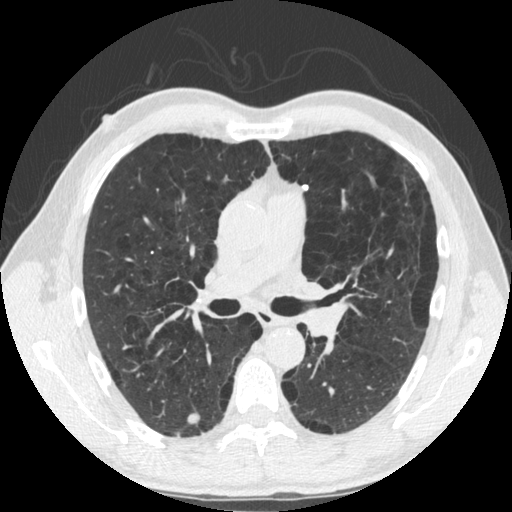
One axial slice (312 of 535, counting up from the lowest) of a chest CT acquired at 120 kVp with the STANDARD kernel; the image is 340 mm wide and the slice is 1.25 mm thick.
Two pulmonary nodules on this slice, listed from the image's left to its right. (1) Pulmonary nodule outlined by all four readers; box left=187, top=412, right=200, bottom=424 (the union of the readers' outlines on this slice); longest diameter on this slice 9.2–9.8 mm across the four outlines. The readers' ratings, as ranges where they differ, for the whole nodule: texture 5/5 (solid), all four readers agreeing; margin 5/5 (circumscribed), all four readers agreeing; sphericity from 3/5 (ovoid) to 5/5 (round) across the four readers; calcification: absent (three), laminated calcification (one); internal structure soft tissue from all four readers; subtlety 5/5 from all four readers; malignancy likelihood 1–5/5 (the readers disagree). (2) Pulmonary nodule at left=301, top=185, right=308, bottom=191 (box = the union of the readers' outlines on this slice), outlined by two of the four readers; median longest diameter on this slice 5.0 mm (readers' outlines 4.8–5.2 mm). Median ratings and the readers' spread, for the whole nodule: texture 5/5 (solid) from both readers; margin 5/5 (circumscribed) from both readers; median sphericity 4.5/5 (readers ranged 4/5 to 5/5 (round)); calcification solid calcification from both readers; internal structure soft tissue from both readers; subtlety 4/5, both readers agreeing; malignancy likelihood 1/5 from both readers. Scale key (1–5): texture non-solid→solid, margin indistinct→circumscribed, sphericity linear→round, subtlety extremely subtle→obvious, malignancy likelihood highly unlikely→highly suspicious of cancer. Box edges are in pixels from the top-left corner of the image.